Chest CT, axial plane, 120 kVp, kernel C. Slice 184/350 from the bottom of the scan; thickness 1.50 mm; image width 371 mm.
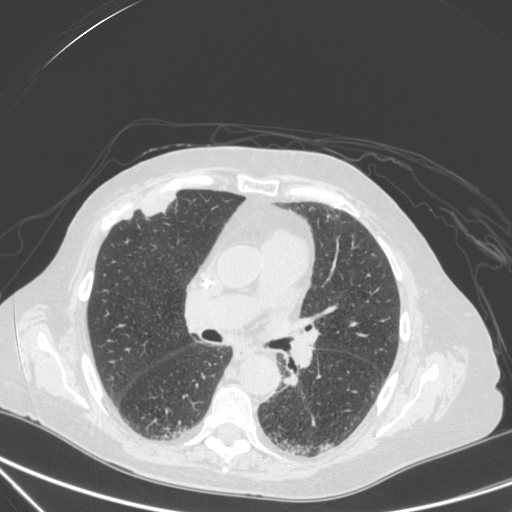
Two pulmonary nodules on this slice, listed from the image's left to its right. (1) Pulmonary nodule at left=124, top=213, right=133, bottom=219 (box = that reader's outline on this slice), outlined by one of the four readers; longest diameter on this slice 7.8 mm. Ratings by that reader, for the whole nodule: texture 5/5 (solid); margin 4/5; sphericity 4/5; calcification absent; internal structure soft tissue; subtlety 5/5; malignancy likelihood 4/5. (2) Pulmonary nodule at left=143, top=195, right=176, bottom=217 (box = that reader's outline on this slice), outlined by one of the four readers; longest diameter on this slice 26.9 mm. Ratings by that reader, for the whole nodule: texture 5/5 (solid); margin 4/5; sphericity 2/5; calcification absent; internal structure soft tissue; subtlety 5/5; malignancy likelihood 4/5. Scale key (1–5): texture non-solid→solid, margin indistinct→circumscribed, sphericity linear→round, subtlety extremely subtle→obvious, malignancy likelihood highly unlikely→highly suspicious of cancer. Box edges are in pixels from the top-left corner of the image.